Axial chest CT slice 270 of 330 (counted from the lowest slice); tube voltage 120 kVp, convolution kernel B45f; slices 1.00 mm thick, image width 390 mm.
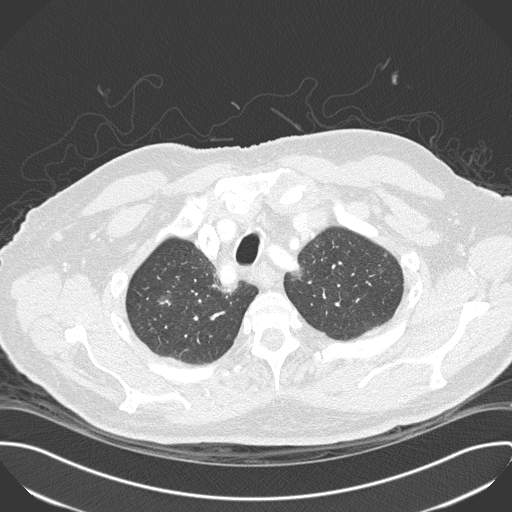
Pulmonary nodule, outlined by all four readers. Box on this slice left=156, top=290, right=174, bottom=307, the union of the readers' outlines on this slice; longest diameter on this slice 12.6 mm on average over the four outlines (11.6–14.6 mm). Ratings, by the readers' most common answer with dissent counted, for the whole nodule: most readers (three of four) put texture at 1/5 (non-solid), others 2/5 (one); margin 2/5 by two of four readers; the rest gave 1/5 (indistinct) (one), 4/5 (one); sphericity 4/5 by two of four readers; the rest gave 3/5 (ovoid) (one), 5/5 (round) (one); calcification absent, all four readers agreeing; internal structure soft tissue, all four readers agreeing; subtlety 3/5 by two of four readers; the rest gave 1/5 (one), 4/5 (one); malignancy likelihood 4/5 by two of four readers; the rest gave 2/5 (one), 3/5 (one). Scale key (1–5): texture non-solid→solid, margin indistinct→circumscribed, sphericity linear→round, subtlety extremely subtle→obvious, malignancy likelihood highly unlikely→highly suspicious of cancer. Box edges are in pixels from the top-left corner of the image.